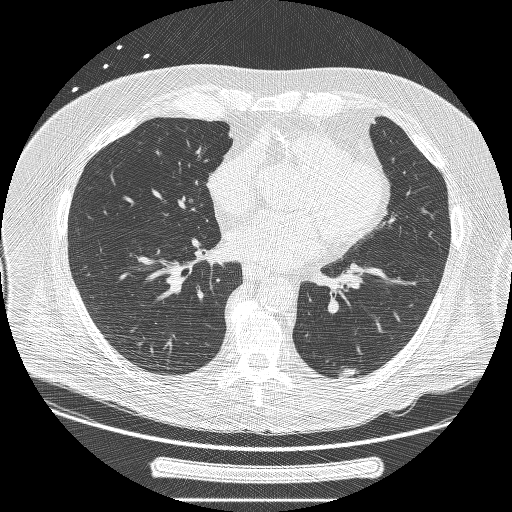
Slice 98/239 of a chest CT, counting up from the lowest; image width 407 mm, slice thickness 1.25 mm. Pulmonary nodule outlined by two of the four readers; box left=338, top=369, right=355, bottom=378 (the union of the readers' outlines on this slice); the two outlines give a longest diameter on this slice between 13.3 and 14.6 mm. The readers' ratings, as ranges where they differ, for the whole nodule: texture 5/5 (solid), both readers agreeing; margin from 3/5 to 4/5 across the two readers; sphericity from 1/5 (linear) to 3/5 (ovoid) across the two readers; calcification absent from both readers; internal structure soft tissue from both readers; subtlety 4/5, both readers agreeing; malignancy likelihood 4/5, both readers agreeing. Scale key (1–5): texture non-solid→solid, margin indistinct→circumscribed, sphericity linear→round, subtlety extremely subtle→obvious, malignancy likelihood highly unlikely→highly suspicious of cancer. Box edges are in pixels from the top-left corner of the image.
Acquired at 120 kVp and reconstructed with the BONE kernel.